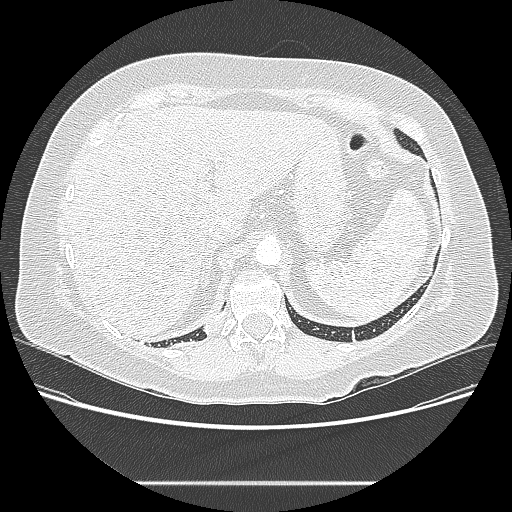
One axial slice (39 of 238, counting up from the lowest) of a chest CT acquired at 120 kVp with the LUNG kernel; the image is 380 mm wide and the slice is 1.25 mm thick.
Pulmonary nodule at left=203, top=313, right=223, bottom=336 (box = the union of the readers' outlines on this slice), outlined by three of the four readers; longest diameter on this slice 20.0 mm on average over the three outlines (19.6–20.5 mm). Ratings, by the readers' most common answer with dissent counted, for the whole nodule: texture 5/5 (solid), all three readers agreeing; most readers (two of three) put margin at 5/5 (circumscribed), others 4/5 (one); sphericity 3/5 (ovoid), all three readers agreeing; calcification absent, all three readers agreeing; internal structure soft tissue, all three readers agreeing; subtlety 3/5 by two of three readers; the rest gave 4/5 (one); malignancy likelihood 3/5, all three readers agreeing. Scale key (1–5): texture non-solid→solid, margin indistinct→circumscribed, sphericity linear→round, subtlety extremely subtle→obvious, malignancy likelihood highly unlikely→highly suspicious of cancer. Box edges are in pixels from the top-left corner of the image.